Axial chest CT slice 29 of 117 (counted from the lowest slice); tube voltage 120 kVp, convolution kernel LUNG; slices 2.50 mm thick, image width 460 mm.
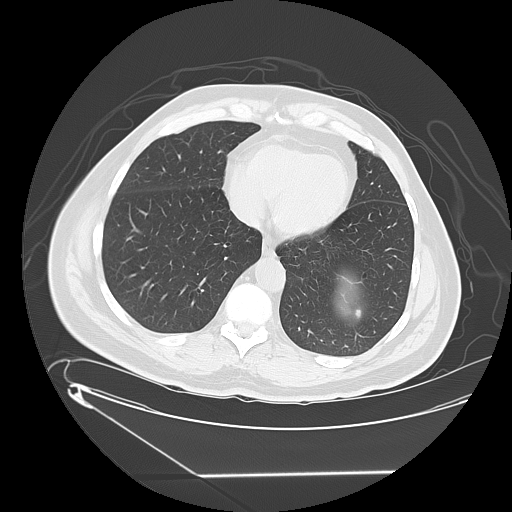
Pulmonary nodule at left=355, top=309, right=361, bottom=318 (box = the union of the readers' outlines on this slice), outlined by three of the four readers; longest diameter on this slice 6.5–8.5 mm across the three outlines. Ratings across the readers, for the whole nodule: texture from 4/5 to 5/5 (solid) across the three readers; margin from 3/5 to 5/5 (circumscribed) across the three readers; sphericity from 3/5 (ovoid) to 4/5 across the three readers; calcification absent from all three readers; internal structure soft tissue, all three readers agreeing; subtlety from 2/5 to 5/5 across the three readers; malignancy likelihood rated between 2 and 3 out of 5 by the three readers. Scale key (1–5): texture non-solid→solid, margin indistinct→circumscribed, sphericity linear→round, subtlety extremely subtle→obvious, malignancy likelihood highly unlikely→highly suspicious of cancer. Box edges are in pixels from the top-left corner of the image.